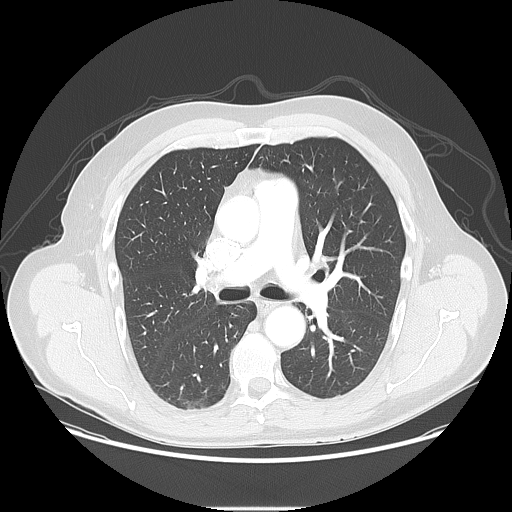
One axial slice (69 of 117, counting up from the lowest) of a chest CT acquired at 120 kVp with the LUNG kernel; the image is 420 mm wide and the slice is 2.50 mm thick.
None of the four readers outlined a nodule of 3 mm or more on this slice.